One axial slice (125 of 310, counting up from the lowest) of a chest CT acquired at 120 kVp with the D kernel; the image is 329 mm wide and the slice is 1.00 mm thick.
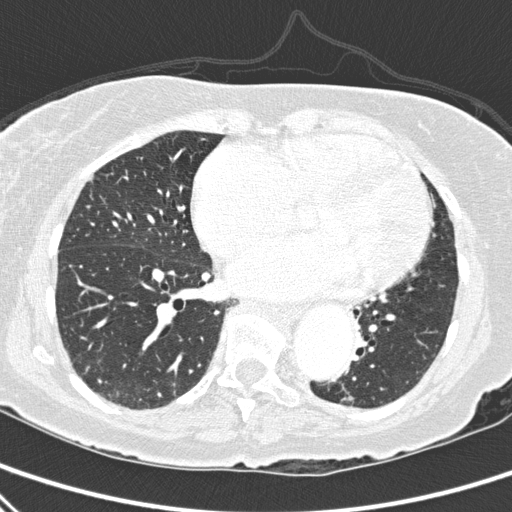
Pulmonary nodule outlined by three of the four readers; box left=347, top=396, right=354, bottom=401 (the union of the readers' outlines on this slice); longest diameter on this slice 4.3 mm on average over the three outlines (4.1–4.7 mm). The readers' prevailing ratings and who disagreed, for the whole nodule: texture 5/5 (solid) from all three readers; margin 5/5 (circumscribed) by two of three readers; the rest gave 4/5 (one); sphericity 4/5 by two of three readers; the rest gave 2/5 (one); calcification absent from all three readers; internal structure soft tissue from all three readers; subtlety split among the readers: 3/5 (one), 4/5 (one), 5/5 (one); most readers (two of three) put malignancy likelihood at 3/5, others 2/5 (one). Scale key (1–5): texture non-solid→solid, margin indistinct→circumscribed, sphericity linear→round, subtlety extremely subtle→obvious, malignancy likelihood highly unlikely→highly suspicious of cancer. Box edges are in pixels from the top-left corner of the image.